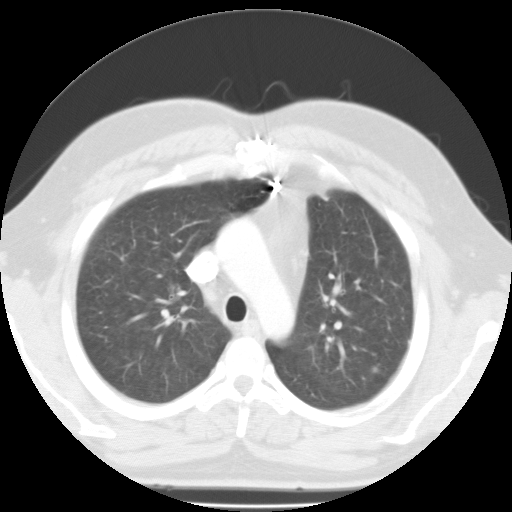
One axial slice (74 of 99, counting up from the lowest) of a chest CT acquired at 135 kVp with the FC01 kernel; the image is 357 mm wide and the slice is 3.00 mm thick.
Pulmonary nodule outlined by three of the four readers; box left=372, top=367, right=378, bottom=373 (the union of the readers' outlines on this slice); median longest diameter on this slice 4.9 mm (readers' outlines 2.5–5.5 mm). Median ratings and the readers' spread, for the whole nodule: median texture 4/5 (readers ranged 4/5 to 5/5 (solid)); median margin 2/5 (readers ranged 2/5 to 3/5); sphericity 4/5 at the median of three readers, spread 3/5 (ovoid) to 4/5; calcification absent from all three readers; internal structure soft tissue, all three readers agreeing; subtlety 4/5 at the median of three readers, spread 3–5; median malignancy likelihood 3/5 (readers ranged 3–4). Scale key (1–5): texture non-solid→solid, margin indistinct→circumscribed, sphericity linear→round, subtlety extremely subtle→obvious, malignancy likelihood highly unlikely→highly suspicious of cancer. Box edges are in pixels from the top-left corner of the image.